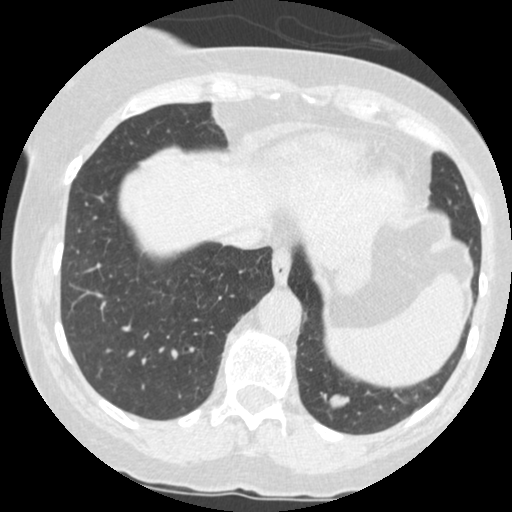
This is axial slice 111 of 484 (slice 1 is the lowest) of a chest CT; the image is 300 mm wide and the slice is 1.25 mm thick. Pulmonary nodule outlined by all four readers; box left=327, top=394, right=350, bottom=410 (the union of the readers' outlines on this slice); median longest diameter on this slice 12.8 mm (readers' outlines 12.1–13.1 mm). Ratings, median across the readers with their spread, for the whole nodule: texture 5/5 (solid), all four readers agreeing; margin 5/5 (circumscribed) from all four readers; sphericity 4/5 at the median of four readers, spread 3/5 (ovoid) to 5/5 (round); calcification absent, all four readers agreeing; internal structure soft tissue, all four readers agreeing; subtlety 5/5 from all four readers; median malignancy likelihood 4/5 (readers ranged 2–5). Scale key (1–5): texture non-solid→solid, margin indistinct→circumscribed, sphericity linear→round, subtlety extremely subtle→obvious, malignancy likelihood highly unlikely→highly suspicious of cancer. Box edges are in pixels from the top-left corner of the image.
Acquired at 120 kVp and reconstructed with the STANDARD kernel.